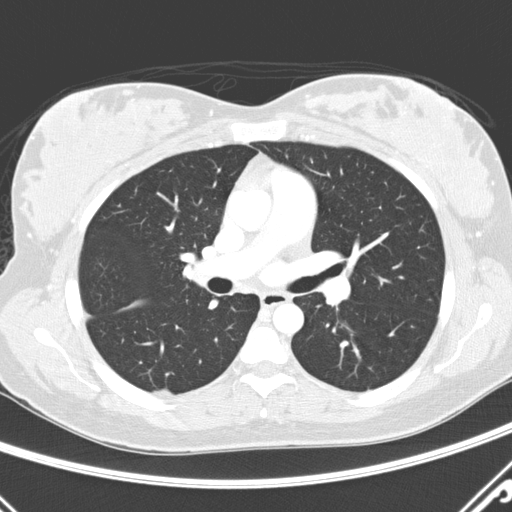
Chest CT, axial plane, 120 kVp, kernel D. Slice 174/290 from the bottom of the scan; thickness 2.00 mm; image width 332 mm.
Pulmonary nodule at left=152, top=389, right=173, bottom=396 (box = that reader's outline on this slice), outlined by one of the four readers; longest diameter on this slice 13.8 mm. That reader's ratings, for the whole nodule: texture 5/5 (solid); margin 5/5 (circumscribed); sphericity 3/5 (ovoid); calcification absent; internal structure soft tissue; subtlety 5/5; malignancy likelihood 3/5. Scale key (1–5): texture non-solid→solid, margin indistinct→circumscribed, sphericity linear→round, subtlety extremely subtle→obvious, malignancy likelihood highly unlikely→highly suspicious of cancer. Box edges are in pixels from the top-left corner of the image.